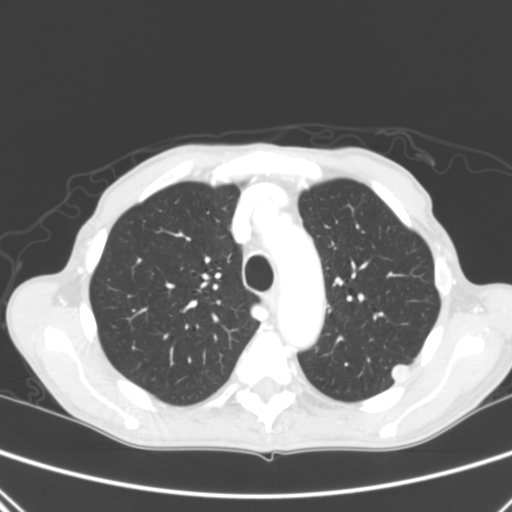
One axial slice (214 of 290, counting up from the lowest) of a chest CT acquired at 120 kVp with the B kernel; the image is 327 mm wide and the slice is 2.00 mm thick.
Pulmonary nodule at left=390, top=364, right=410, bottom=383 (box = the union of the readers' outlines on this slice), outlined by all four readers; median longest diameter on this slice 13.1 mm (readers' outlines 11.9–14.5 mm). Ratings, median across the readers with their spread, for the whole nodule: median texture 5/5 (solid) (readers ranged 4/5 to 5/5 (solid)); median margin 4.5/5 (readers ranged 4/5 to 5/5 (circumscribed)); median sphericity 5/5 (round) (readers ranged 3/5 (ovoid) to 5/5 (round)); calcification: absent (three), laminated calcification (one); internal structure soft tissue, all four readers agreeing; subtlety 5/5 at the median of four readers, spread 4–5; malignancy likelihood 3.5/5 at the median of four readers, spread 2–5. Scale key (1–5): texture non-solid→solid, margin indistinct→circumscribed, sphericity linear→round, subtlety extremely subtle→obvious, malignancy likelihood highly unlikely→highly suspicious of cancer. Box edges are in pixels from the top-left corner of the image.